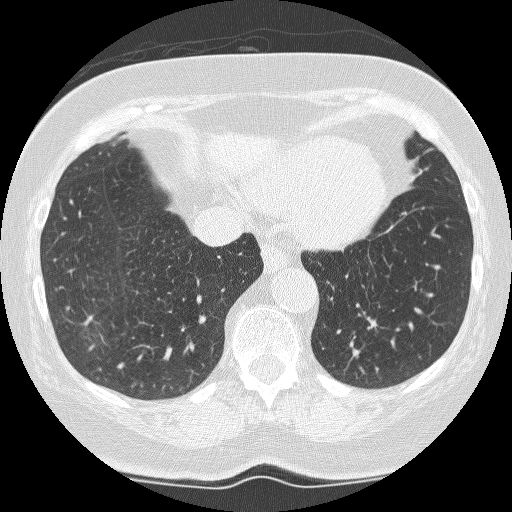
Axial slice 78 of 246 of a chest CT (slice 1 is the lowest), reconstructed with the BONE kernel at 120 kVp; 1.25 mm slice thickness and 290 mm image width.
Pulmonary nodule, outlined by all four readers, three of them on this slice. Box on this slice left=366, top=316, right=378, bottom=331, the union of the readers' outlines on this slice; median longest diameter on this slice 8.2 mm (readers' outlines 6.0–8.6 mm). Ratings, median across the readers with their spread, for the whole nodule: texture 5/5 (solid), all four readers agreeing; median margin 3/5 (readers ranged 2/5 to 4/5); median sphericity 3.5/5 (readers ranged 2/5 to 4/5); calcification absent from all four readers; internal structure soft tissue, all four readers agreeing; median subtlety 4.5/5 (readers ranged 4–5); malignancy likelihood 4.5/5 at the median of four readers, spread 3–5. Scale key (1–5): texture non-solid→solid, margin indistinct→circumscribed, sphericity linear→round, subtlety extremely subtle→obvious, malignancy likelihood highly unlikely→highly suspicious of cancer. Box edges are in pixels from the top-left corner of the image.